Chest CT, axial plane, 120 kVp, kernel B30f. Slice 178/429 from the bottom of the scan; thickness 0.75 mm; image width 275 mm.
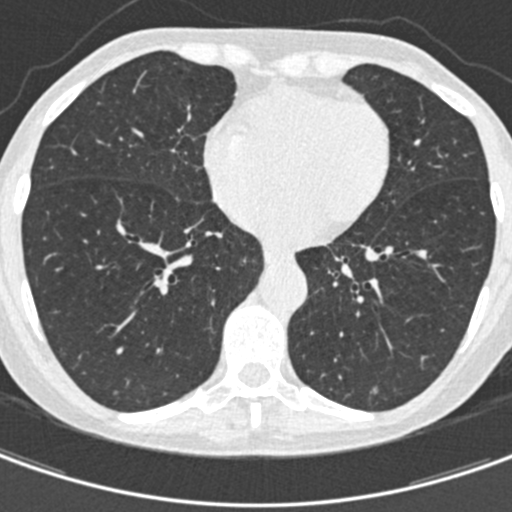
Pulmonary nodule outlined by two of the four readers; box left=371, top=386, right=378, bottom=394 (the union of the readers' outlines on this slice); median longest diameter on this slice 4.9 mm (readers' outlines 4.8–5.0 mm). Median ratings and the readers' spread, for the whole nodule: median texture 4/5 (readers ranged 3/5 (part-solid) to 5/5 (solid)); median margin 4/5 (readers ranged 3/5 to 5/5 (circumscribed)); sphericity 4.5/5 at the median of two readers, spread 4/5 to 5/5 (round); calcification absent from both readers; internal structure soft tissue from both readers; subtlety 3.5/5 at the median of two readers, spread 3–4; malignancy likelihood 2.5/5 at the median of two readers, spread 2–3. Scale key (1–5): texture non-solid→solid, margin indistinct→circumscribed, sphericity linear→round, subtlety extremely subtle→obvious, malignancy likelihood highly unlikely→highly suspicious of cancer. Box edges are in pixels from the top-left corner of the image.